One axial slice (228 of 261, counting up from the lowest) of a chest CT acquired at 120 kVp with the STANDARD kernel; the image is 400 mm wide and the slice is 1.25 mm thick.
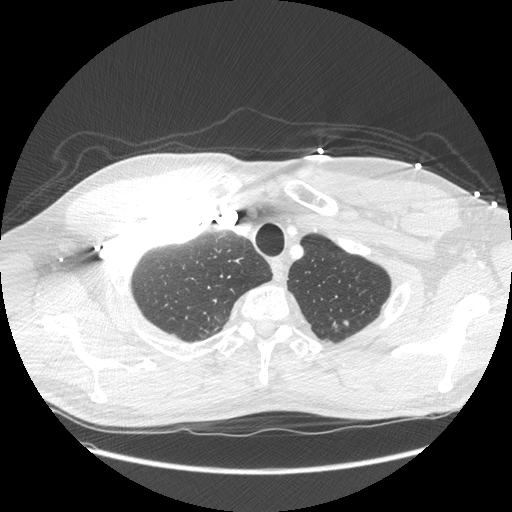
Two pulmonary nodules on this slice, listed from the image's left to its right. (1) Pulmonary nodule, outlined by one of the four readers. Box on this slice left=333, top=321, right=337, bottom=328, that reader's outline on this slice; longest diameter on this slice 5.9 mm. Ratings by that reader, for the whole nodule: texture 5/5 (solid); margin 3/5; sphericity 3/5 (ovoid); calcification absent; internal structure soft tissue; subtlety 2/5; malignancy likelihood 1/5. (2) Pulmonary nodule at left=343, top=320, right=349, bottom=326 (box = that reader's outline on this slice), outlined by one of the four readers; longest diameter on this slice 5.2 mm. Ratings by that reader, for the whole nodule: texture 5/5 (solid); margin 4/5; sphericity 4/5; calcification absent; internal structure soft tissue; subtlety 2/5; malignancy likelihood 2/5. Scale key (1–5): texture non-solid→solid, margin indistinct→circumscribed, sphericity linear→round, subtlety extremely subtle→obvious, malignancy likelihood highly unlikely→highly suspicious of cancer. Box edges are in pixels from the top-left corner of the image.